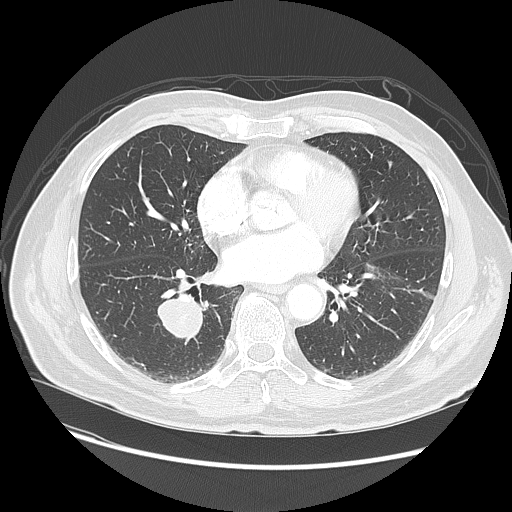
One axial slice (56 of 135, counting up from the lowest) of a chest CT acquired at 120 kVp with the LUNG kernel; the image is 400 mm wide and the slice is 2.50 mm thick.
None of the four readers outlined a nodule of 3 mm or more on this slice.